Axial chest CT slice 136 of 350 (counted from the lowest slice); tube voltage 120 kVp, convolution kernel C; slices 1.50 mm thick, image width 371 mm.
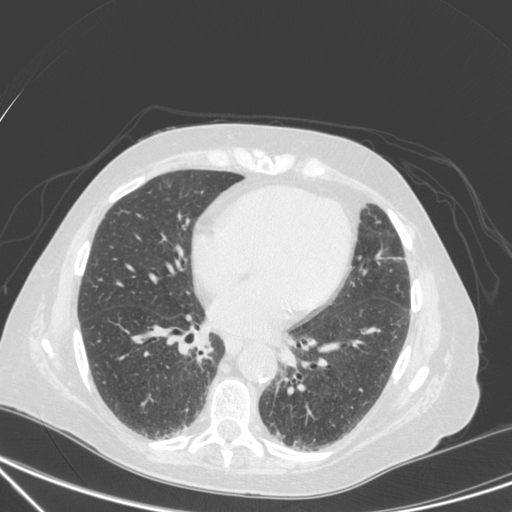
Pulmonary nodule at left=196, top=336, right=208, bottom=349 (box = that reader's outline on this slice), outlined by one of the four readers; longest diameter on this slice 11.9 mm. Ratings by that reader, for the whole nodule: texture 5/5 (solid); margin 3/5; sphericity 3/5 (ovoid); calcification absent; internal structure soft tissue; subtlety 5/5; malignancy likelihood 4/5. Scale key (1–5): texture non-solid→solid, margin indistinct→circumscribed, sphericity linear→round, subtlety extremely subtle→obvious, malignancy likelihood highly unlikely→highly suspicious of cancer. Box edges are in pixels from the top-left corner of the image.